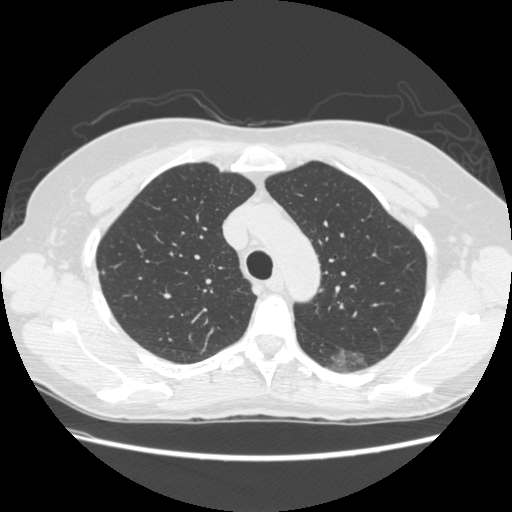
One axial slice (189 of 261, counting up from the lowest) of a chest CT acquired at 120 kVp with the STANDARD kernel; the image is 349 mm wide and the slice is 1.25 mm thick.
Pulmonary nodule at left=327, top=349, right=371, bottom=373 (box = the union of the readers' outlines on this slice), outlined by two of the four readers; the two outlines give a longest diameter on this slice between 27.3 and 28.8 mm. The readers' ratings, as ranges where they differ, for the whole nodule: texture from 1/5 (non-solid) to 2/5 across the two readers; margin from 1/5 (indistinct) to 2/5 across the two readers; sphericity from 3/5 (ovoid) to 5/5 (round) across the two readers; calcification absent from both readers; internal structure soft tissue from both readers; subtlety rated between 1 and 2 out of 5 by the two readers; malignancy likelihood rated between 4 and 5 out of 5 by the two readers. Scale key (1–5): texture non-solid→solid, margin indistinct→circumscribed, sphericity linear→round, subtlety extremely subtle→obvious, malignancy likelihood highly unlikely→highly suspicious of cancer. Box edges are in pixels from the top-left corner of the image.